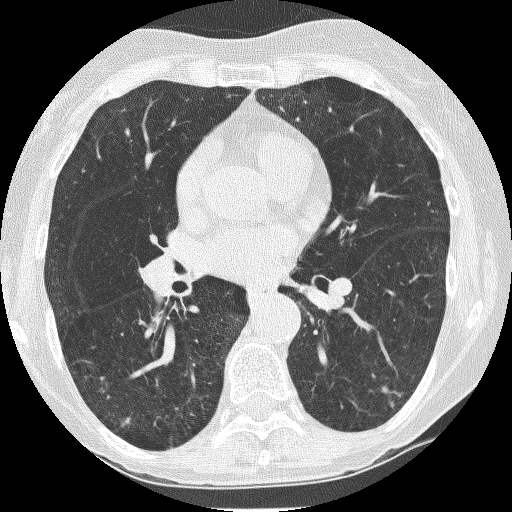
Chest CT, axial plane, 120 kVp, kernel BONE. Slice 119/235 from the bottom of the scan; thickness 1.25 mm; image width 275 mm.
Pulmonary nodule at left=120, top=416, right=131, bottom=428 (box = the one reader's outline on this slice), outlined by two of the four readers, one of them on this slice; longest diameter on this slice 7.7 mm. The readers' prevailing ratings and who disagreed, for the whole nodule: texture 5/5 (solid), both readers agreeing; margin split among the readers: 2/5 (one), 4/5 (one); sphericity split among the readers: 3/5 (ovoid) (one), 4/5 (one); calcification absent, both readers agreeing; internal structure soft tissue from both readers; subtlety split among the readers: 2/5 (one), 4/5 (one); malignancy likelihood split among the readers: 3/5 (one), 4/5 (one). Scale key (1–5): texture non-solid→solid, margin indistinct→circumscribed, sphericity linear→round, subtlety extremely subtle→obvious, malignancy likelihood highly unlikely→highly suspicious of cancer. Box edges are in pixels from the top-left corner of the image.